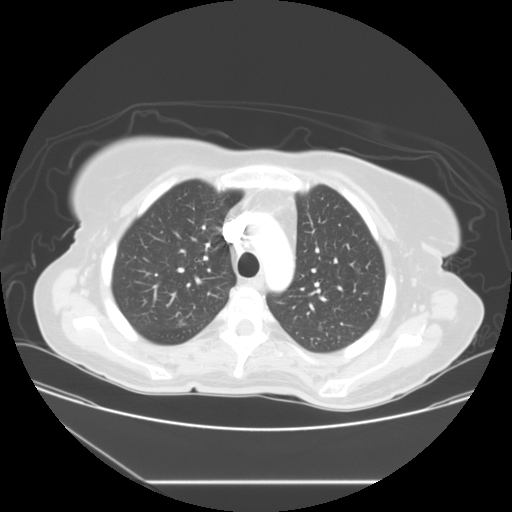
Axial slice 90 of 117 of a chest CT (slice 1 is the lowest), reconstructed with the STANDARD kernel at 120 kVp; 2.50 mm slice thickness and 400 mm image width.
Three pulmonary nodules on this slice, listed from the image's left to its right. (1) Pulmonary nodule at left=179, top=319, right=186, bottom=326 (box = the union of the readers' outlines on this slice), outlined by three of the four readers, two of them on this slice; median longest diameter on this slice 6.1 mm (readers' outlines 5.5–6.7 mm). Ratings, median across the readers with their spread, for the whole nodule: texture 5/5 (solid) from all three readers; margin 3/5 at the median of three readers, spread 3/5 to 5/5 (circumscribed); sphericity 4/5 at the median of three readers, spread 2/5 to 5/5 (round); calcification absent, all three readers agreeing; internal structure soft tissue from all three readers; subtlety 3/5 at the median of three readers, spread 3–4; malignancy likelihood 3/5 at the median of three readers, spread 2–3. (2) Pulmonary nodule at left=319, top=325, right=322, bottom=330 (box = the union of the readers' outlines on this slice), outlined by all four readers, two of them on this slice; longest diameter on this slice 4.2 mm on average over the two outlines (3.9–4.6 mm). Ratings, by the readers' most common answer with dissent counted, for the whole nodule: texture 5/5 (solid) from all four readers; most readers (three of four) put margin at 5/5 (circumscribed), others 4/5 (one); sphericity 5/5 (round), all four readers agreeing; calcification absent, all four readers agreeing; internal structure soft tissue, all four readers agreeing; subtlety 3/5 by two of four readers; the rest gave 4/5 (one), 5/5 (one); malignancy likelihood split among the readers: 2/5 (two), 3/5 (two). (3) Pulmonary nodule at left=357, top=268, right=360, bottom=272 (box = the one reader's outline on this slice), outlined by three of the four readers, one of them on this slice; longest diameter on this slice 3.5 mm. The readers' prevailing ratings and who disagreed, for the whole nodule: texture 5/5 (solid) from all three readers; margin 5/5 (circumscribed) by two of three readers; the rest gave 4/5 (one); sphericity 5/5 (round) by two of three readers; the rest gave 4/5 (one); calcification absent from all three readers; internal structure soft tissue from all three readers; subtlety split among the readers: 3/5 (one), 4/5 (one), 5/5 (one); malignancy likelihood split among the readers: 2/5 (one), 3/5 (one), 4/5 (one). Scale key (1–5): texture non-solid→solid, margin indistinct→circumscribed, sphericity linear→round, subtlety extremely subtle→obvious, malignancy likelihood highly unlikely→highly suspicious of cancer. Box edges are in pixels from the top-left corner of the image.